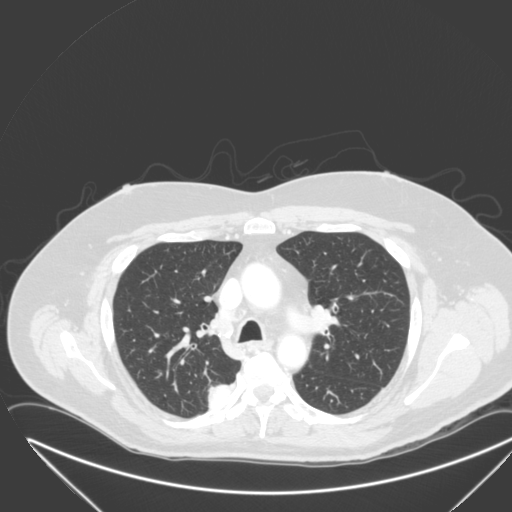
Chest CT, axial plane, 120 kVp, kernel B. Slice 215/315 from the bottom of the scan; thickness 2.00 mm; image width 425 mm.
Pulmonary nodule, outlined by one of the four readers. Box on this slice left=209, top=385, right=229, bottom=408, that reader's outline on this slice; longest diameter on this slice 23.6 mm. Ratings by that reader, for the whole nodule: texture 5/5 (solid); margin 4/5; sphericity 2/5; calcification absent; internal structure soft tissue; subtlety 5/5; malignancy likelihood 4/5. Scale key (1–5): texture non-solid→solid, margin indistinct→circumscribed, sphericity linear→round, subtlety extremely subtle→obvious, malignancy likelihood highly unlikely→highly suspicious of cancer. Box edges are in pixels from the top-left corner of the image.